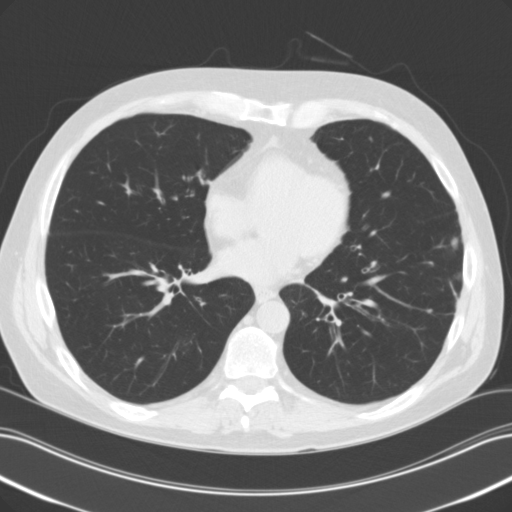
Axial chest CT slice 51 of 118 (counted from the lowest slice); 3.00 mm thick, image width 362 mm. Pulmonary nodule, outlined by one of the four readers. Box on this slice left=450, top=236, right=458, bottom=249, that reader's outline on this slice; longest diameter on this slice 9.6 mm. That reader's ratings, for the whole nodule: texture 4/5; margin 2/5; sphericity 3/5 (ovoid); calcification absent; internal structure soft tissue; subtlety 2/5; malignancy likelihood 2/5. Scale key (1–5): texture non-solid→solid, margin indistinct→circumscribed, sphericity linear→round, subtlety extremely subtle→obvious, malignancy likelihood highly unlikely→highly suspicious of cancer. Box edges are in pixels from the top-left corner of the image.
Tube voltage 120 kVp; convolution kernel B31f.